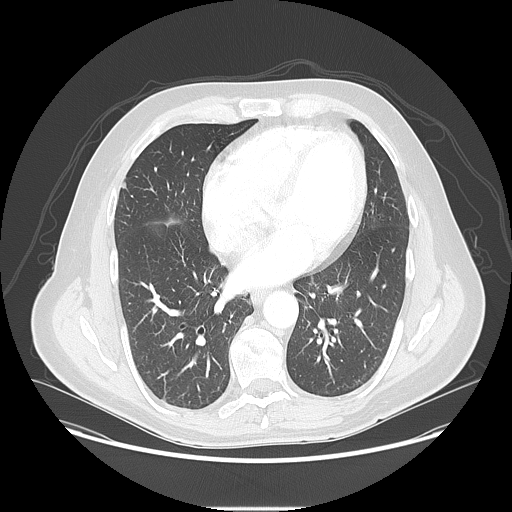
Axial slice 46 of 117 of a chest CT (slice 1 is the lowest), reconstructed with the LUNG kernel at 120 kVp; 2.50 mm slice thickness and 420 mm image width.
Pulmonary nodule at left=122, top=182, right=126, bottom=188 (box = that reader's outline on this slice), outlined by one of the four readers; longest diameter on this slice 5.5 mm. Ratings by that reader, for the whole nodule: texture 5/5 (solid); margin 5/5 (circumscribed); sphericity 4/5; calcification absent; internal structure soft tissue; subtlety 3/5; malignancy likelihood 2/5. Scale key (1–5): texture non-solid→solid, margin indistinct→circumscribed, sphericity linear→round, subtlety extremely subtle→obvious, malignancy likelihood highly unlikely→highly suspicious of cancer. Box edges are in pixels from the top-left corner of the image.